Chest CT, axial plane, 120 kVp, kernel STANDARD. Slice 58/163 from the bottom of the scan; thickness 2.50 mm; image width 300 mm.
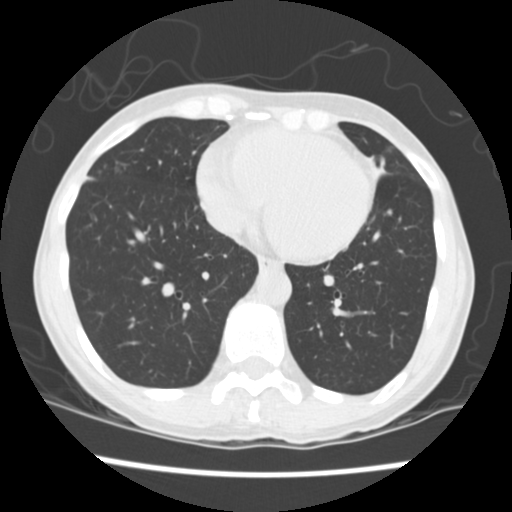
Pulmonary nodule, outlined by all four readers, three of them on this slice. Box on this slice left=384, top=209, right=393, bottom=216, the union of the readers' outlines on this slice; longest diameter on this slice 4.7–6.2 mm across the three outlines. The readers' ratings, as ranges where they differ, for the whole nodule: texture 5/5 (solid), all four readers agreeing; margin from 4/5 to 5/5 (circumscribed) across the four readers; sphericity from 3/5 (ovoid) to 4/5 across the four readers; calcification: solid calcification (three), absent (one); internal structure soft tissue, all four readers agreeing; subtlety from 4/5 to 5/5 across the four readers; malignancy likelihood 1–4/5 (the readers disagree). Scale key (1–5): texture non-solid→solid, margin indistinct→circumscribed, sphericity linear→round, subtlety extremely subtle→obvious, malignancy likelihood highly unlikely→highly suspicious of cancer. Box edges are in pixels from the top-left corner of the image.